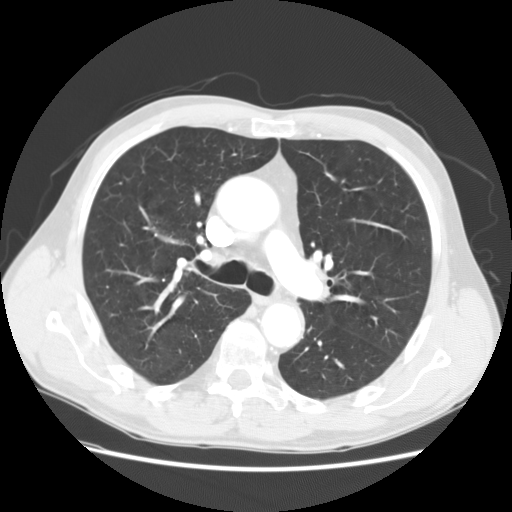
Chest CT, axial plane, 120 kVp, kernel STANDARD. Slice 95/147 from the bottom of the scan; thickness 2.50 mm; image width 360 mm.
This slice carries no reader outline of a nodule 3 mm or larger.